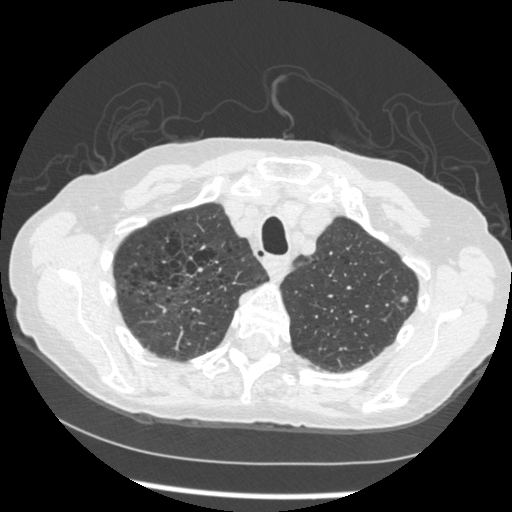
Chest CT, axial plane, 120 kVp, kernel STANDARD. Slice 382/461 from the bottom of the scan; thickness 1.25 mm; image width 330 mm.
Pulmonary nodule at left=401, top=295, right=408, bottom=303 (box = the union of the readers' outlines on this slice), outlined by all four readers; median longest diameter on this slice 5.3 mm (readers' outlines 3.8–5.5 mm). Ratings, median across the readers with their spread, for the whole nodule: texture 5/5 (solid) at the median of four readers, spread 3/5 (part-solid) to 5/5 (solid); margin 4/5 at the median of four readers, spread 2/5 to 5/5 (circumscribed); sphericity 4/5 at the median of four readers, spread 2/5 to 5/5 (round); calcification absent from all four readers; internal structure soft tissue, all four readers agreeing; subtlety 4.5/5 at the median of four readers, spread 3–5; median malignancy likelihood 3/5 (readers ranged 2–4). Scale key (1–5): texture non-solid→solid, margin indistinct→circumscribed, sphericity linear→round, subtlety extremely subtle→obvious, malignancy likelihood highly unlikely→highly suspicious of cancer. Box edges are in pixels from the top-left corner of the image.